Chest CT, axial plane, 120 kVp, kernel STANDARD. Slice 185/241 from the bottom of the scan; thickness 1.25 mm; image width 312 mm.
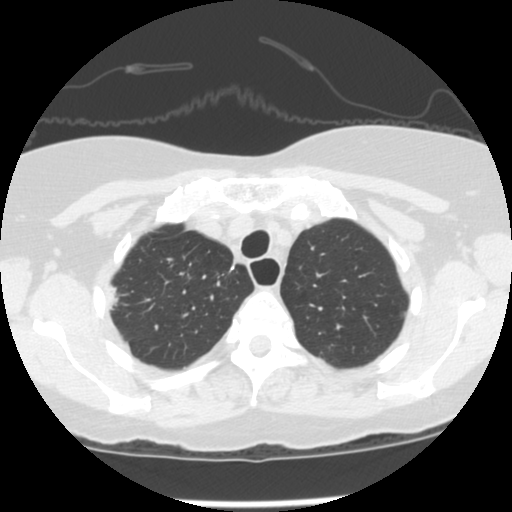
Pulmonary nodule at left=400, top=311, right=404, bottom=318 (box = the one reader's outline on this slice), outlined by three of the four readers, one of them on this slice; longest diameter on this slice 4.6 mm. Median ratings and the readers' spread, for the whole nodule: median texture 2/5 (readers ranged 2/5 to 5/5 (solid)); margin 3/5 at the median of three readers, spread 2/5 to 5/5 (circumscribed); sphericity 4/5 at the median of three readers, spread 3/5 (ovoid) to 4/5; calcification absent, all three readers agreeing; internal structure soft tissue, all three readers agreeing; subtlety 3/5 at the median of three readers, spread 2–5; malignancy likelihood 2/5 at the median of three readers, spread 2–3. Scale key (1–5): texture non-solid→solid, margin indistinct→circumscribed, sphericity linear→round, subtlety extremely subtle→obvious, malignancy likelihood highly unlikely→highly suspicious of cancer. Box edges are in pixels from the top-left corner of the image.